Axial slice 178 of 257 of a chest CT (slice 1 is the lowest), reconstructed with the BONE kernel at 120 kVp; 1.25 mm slice thickness and 295 mm image width.
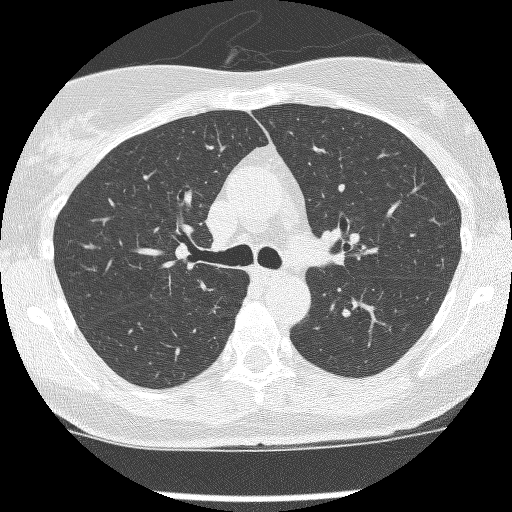
No nodule 3 mm or larger was outlined here by any reader.